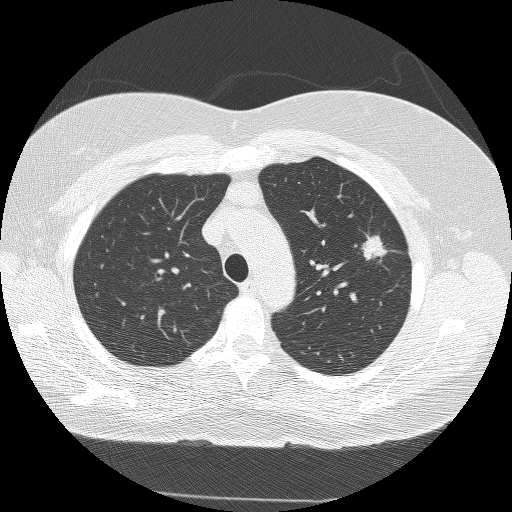
Axial chest CT slice 193 of 245 (counted from the lowest slice); 1.25 mm thick, image width 340 mm. Pulmonary nodule outlined by all four readers; box left=360, top=234, right=387, bottom=261 (the union of the readers' outlines on this slice); longest diameter on this slice 18.6 mm on average over the four outlines (17.8–19.3 mm). The readers' prevailing ratings and who disagreed, for the whole nodule: texture 5/5 (solid) by three of four readers; the rest gave 4/5 (one); margin split among the readers: 3/5 (two), 4/5 (two); sphericity 3/5 (ovoid) by two of four readers; the rest gave 4/5 (one), 5/5 (round) (one); calcification absent from all four readers; internal structure soft tissue from all four readers; subtlety 5/5, all four readers agreeing; malignancy likelihood 5/5, all four readers agreeing. Scale key (1–5): texture non-solid→solid, margin indistinct→circumscribed, sphericity linear→round, subtlety extremely subtle→obvious, malignancy likelihood highly unlikely→highly suspicious of cancer. Box edges are in pixels from the top-left corner of the image.
Tube voltage 120 kVp; convolution kernel BONE.